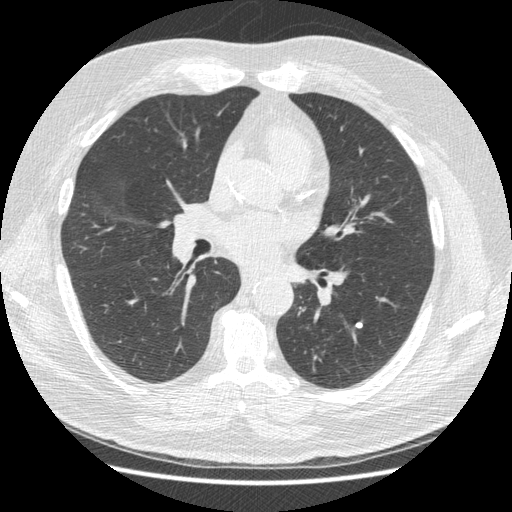
One axial slice (243 of 487, counting up from the lowest) of a chest CT acquired at 120 kVp with the STANDARD kernel; the image is 360 mm wide and the slice is 1.25 mm thick.
Pulmonary nodule outlined by all four readers; box left=355, top=322, right=364, bottom=329 (the union of the readers' outlines on this slice); the four outlines give a longest diameter on this slice between 6.0 and 6.5 mm. Ratings across the readers, for the whole nodule: texture 5/5 (solid), all four readers agreeing; margin 5/5 (circumscribed) from all four readers; sphericity from 3/5 (ovoid) to 5/5 (round) across the four readers; calcification solid calcification from all four readers; internal structure soft tissue from all four readers; subtlety rated between 4 and 5 out of 5 by the four readers; malignancy likelihood 1/5 from all four readers. Scale key (1–5): texture non-solid→solid, margin indistinct→circumscribed, sphericity linear→round, subtlety extremely subtle→obvious, malignancy likelihood highly unlikely→highly suspicious of cancer. Box edges are in pixels from the top-left corner of the image.